Axial slice 196 of 290 of a chest CT (slice 1 is the lowest), reconstructed with the C kernel at 120 kVp; 2.00 mm slice thickness and 349 mm image width.
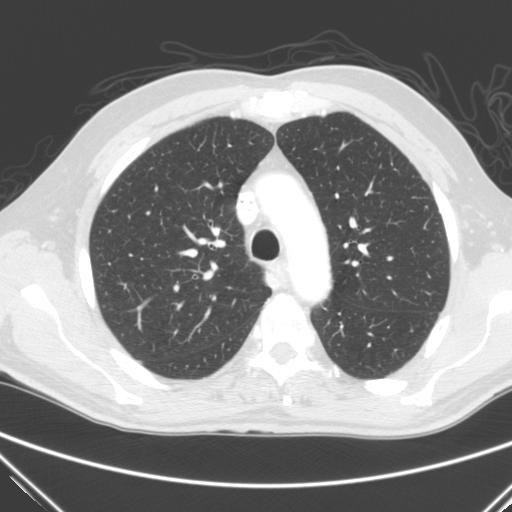
This slice carries no reader outline of a nodule 3 mm or larger.